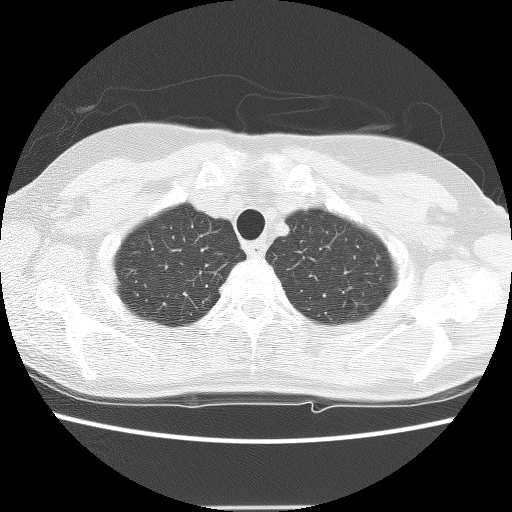
One axial slice (110 of 124, counting up from the lowest) of a chest CT acquired at 140 kVp with the BONE kernel; the image is 315 mm wide and the slice is 2.50 mm thick.
Pulmonary nodule, outlined by two of the four readers. Box on this slice left=375, top=254, right=380, bottom=260, the union of the readers' outlines on this slice; the two outlines give a longest diameter on this slice between 3.1 and 4.4 mm. The readers' ratings, as ranges where they differ, for the whole nodule: texture from 3/5 (part-solid) to 5/5 (solid) across the two readers; margin from 3/5 to 5/5 (circumscribed) across the two readers; sphericity from 3/5 (ovoid) to 5/5 (round) across the two readers; calcification absent from both readers; internal structure soft tissue from both readers; subtlety 1–4/5 (the readers disagree); malignancy likelihood from 1/5 to 3/5 across the two readers. Scale key (1–5): texture non-solid→solid, margin indistinct→circumscribed, sphericity linear→round, subtlety extremely subtle→obvious, malignancy likelihood highly unlikely→highly suspicious of cancer. Box edges are in pixels from the top-left corner of the image.